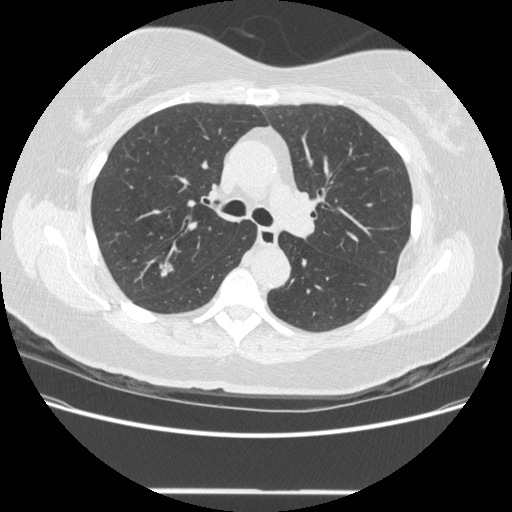
This is axial slice 303 of 481 (slice 1 is the lowest) of a chest CT; the image is 380 mm wide and the slice is 1.25 mm thick. Pulmonary nodule, outlined by three of the four readers. Box on this slice left=159, top=261, right=174, bottom=277, the union of the readers' outlines on this slice; median longest diameter on this slice 12.6 mm (readers' outlines 12.0–12.8 mm). Ratings, median across the readers with their spread, for the whole nodule: texture 4/5, all three readers agreeing; margin 4/5 at the median of three readers, spread 3/5 to 4/5; sphericity 3/5 (ovoid) at the median of three readers, spread 3/5 (ovoid) to 4/5; calcification absent, all three readers agreeing; internal structure soft tissue, all three readers agreeing; subtlety 4/5 at the median of three readers, spread 4–5; malignancy likelihood 5/5 at the median of three readers, spread 4–5. Scale key (1–5): texture non-solid→solid, margin indistinct→circumscribed, sphericity linear→round, subtlety extremely subtle→obvious, malignancy likelihood highly unlikely→highly suspicious of cancer. Box edges are in pixels from the top-left corner of the image.
Acquired at 120 kVp and reconstructed with the STANDARD kernel.